Axial chest CT slice 229 of 372 (counted from the lowest slice); tube voltage 120 kVp, convolution kernel STANDARD; slices 1.25 mm thick, image width 300 mm.
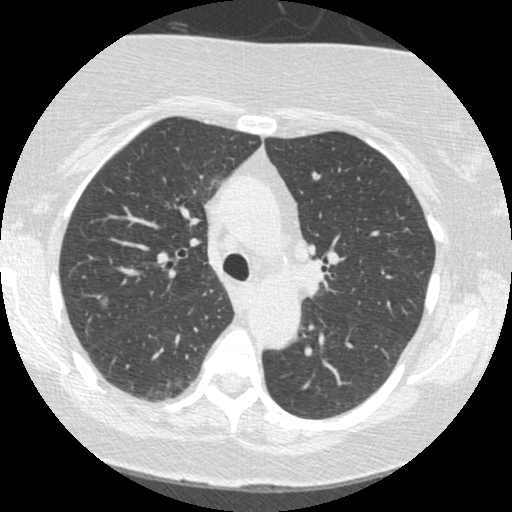
Pulmonary nodule outlined by three of the four readers; box left=99, top=295, right=108, bottom=311 (the union of the readers' outlines on this slice); the three outlines give a longest diameter on this slice between 7.1 and 7.6 mm. Ratings across the readers, for the whole nodule: texture from 1/5 (non-solid) to 4/5 across the three readers; margin from 1/5 (indistinct) to 4/5 across the three readers; sphericity from 4/5 to 5/5 (round) across the three readers; calcification absent, all three readers agreeing; internal structure soft tissue from all three readers; subtlety from 2/5 to 4/5 across the three readers; malignancy likelihood from 3/5 to 4/5 across the three readers. Scale key (1–5): texture non-solid→solid, margin indistinct→circumscribed, sphericity linear→round, subtlety extremely subtle→obvious, malignancy likelihood highly unlikely→highly suspicious of cancer. Box edges are in pixels from the top-left corner of the image.